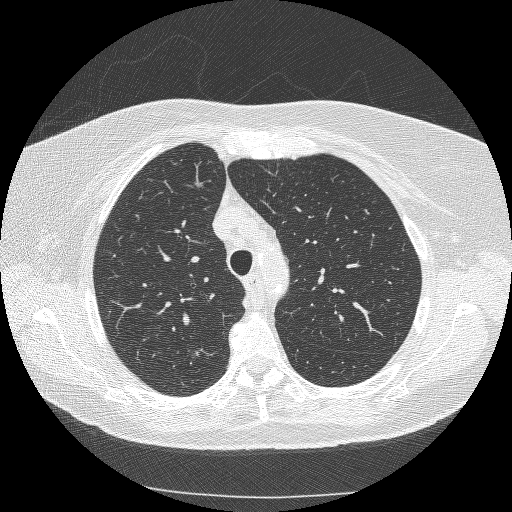
Chest CT, axial plane, 120 kVp, kernel BONE. Slice 205/253 from the bottom of the scan; thickness 1.25 mm; image width 320 mm.
Pulmonary nodule outlined by one of the four readers; box left=191, top=350, right=197, bottom=358 (that reader's outline on this slice); longest diameter on this slice 5.6 mm. Ratings by that reader, for the whole nodule: texture 1/5 (non-solid); margin 1/5 (indistinct); sphericity 4/5; calcification absent; internal structure soft tissue; subtlety 3/5; malignancy likelihood 3/5. Scale key (1–5): texture non-solid→solid, margin indistinct→circumscribed, sphericity linear→round, subtlety extremely subtle→obvious, malignancy likelihood highly unlikely→highly suspicious of cancer. Box edges are in pixels from the top-left corner of the image.